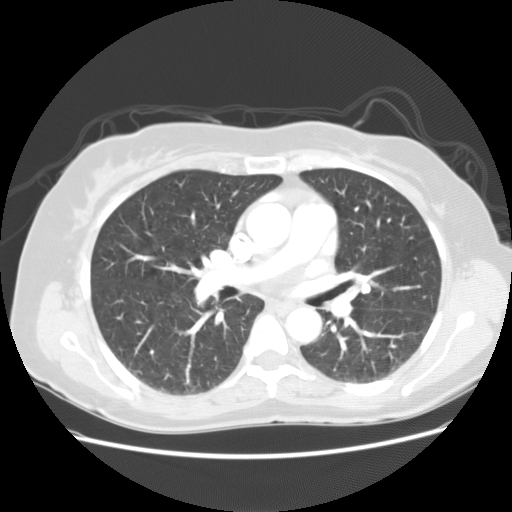
Axial chest CT slice 67 of 113 (counted from the lowest slice); tube voltage 120 kVp, convolution kernel STANDARD; slices 2.50 mm thick, image width 360 mm.
Pulmonary nodule, outlined by one of the four readers. Box on this slice left=361, top=283, right=371, bottom=294, that reader's outline on this slice; longest diameter on this slice 8.5 mm. That reader's ratings, for the whole nodule: texture 5/5 (solid); margin 5/5 (circumscribed); sphericity 4/5; calcification solid calcification; internal structure soft tissue; subtlety 4/5; malignancy likelihood 1/5. Scale key (1–5): texture non-solid→solid, margin indistinct→circumscribed, sphericity linear→round, subtlety extremely subtle→obvious, malignancy likelihood highly unlikely→highly suspicious of cancer. Box edges are in pixels from the top-left corner of the image.